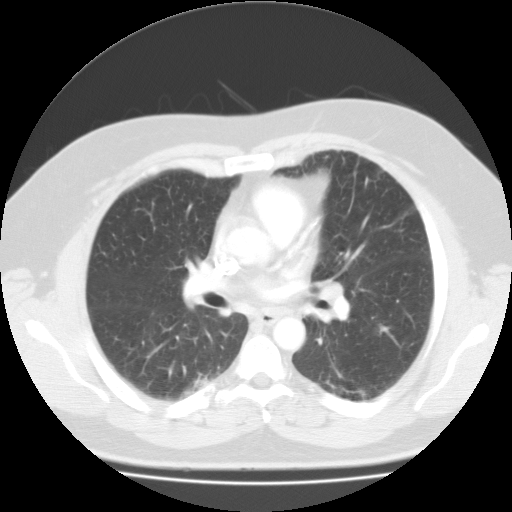
One axial slice (58 of 104, counting up from the lowest) of a chest CT acquired at 135 kVp with the FC01 kernel; the image is 379 mm wide and the slice is 3.00 mm thick.
No nodule of 3 mm or larger was outlined by any of the four readers on this slice.